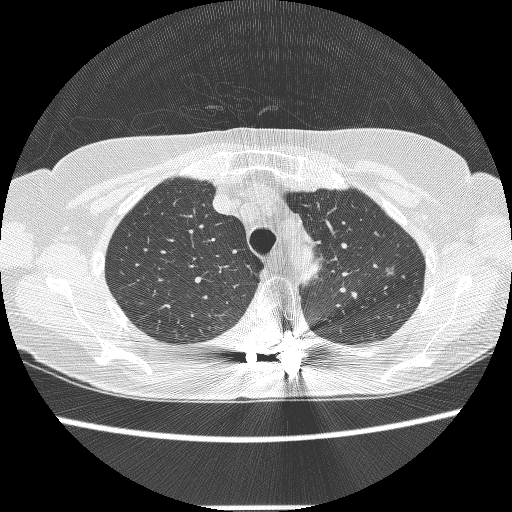
Axial slice 224 of 274 of a chest CT (slice 1 is the lowest), reconstructed with the BONE kernel at 140 kVp; 1.25 mm slice thickness and 315 mm image width.
Pulmonary nodule at left=385, top=266, right=393, bottom=275 (box = the union of the readers' outlines on this slice), outlined by three of the four readers; median longest diameter on this slice 5.8 mm (readers' outlines 5.7–6.5 mm). Median ratings and the readers' spread, for the whole nodule: median texture 3/5 (part-solid) (readers ranged 1/5 (non-solid) to 5/5 (solid)); margin 2/5 at the median of three readers, spread 1/5 (indistinct) to 5/5 (circumscribed); sphericity 4/5, all three readers agreeing; calcification absent, all three readers agreeing; internal structure soft tissue, all three readers agreeing; subtlety 2/5 at the median of three readers, spread 1–5; median malignancy likelihood 3/5 (readers ranged 2–4). Scale key (1–5): texture non-solid→solid, margin indistinct→circumscribed, sphericity linear→round, subtlety extremely subtle→obvious, malignancy likelihood highly unlikely→highly suspicious of cancer. Box edges are in pixels from the top-left corner of the image.